Chest CT, axial plane, 120 kVp, kernel STANDARD. Slice 202/509 from the bottom of the scan; thickness 1.25 mm; image width 360 mm.
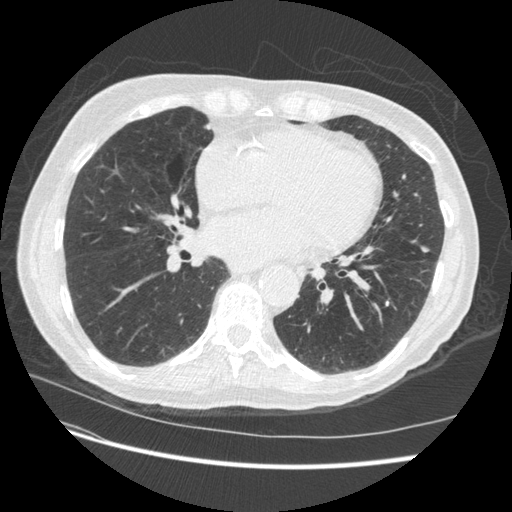
Pulmonary nodule at left=420, top=245, right=431, bottom=254 (box = the union of the readers' outlines on this slice), outlined by three of the four readers; median longest diameter on this slice 7.6 mm (readers' outlines 5.1–8.0 mm). Median ratings and the readers' spread, for the whole nodule: texture 5/5 (solid) from all three readers; margin 4/5 from all three readers; sphericity 4/5 at the median of three readers, spread 3/5 (ovoid) to 4/5; calcification absent from all three readers; internal structure soft tissue from all three readers; median subtlety 4/5 (readers ranged 4–5); median malignancy likelihood 3/5 (readers ranged 2–5). Scale key (1–5): texture non-solid→solid, margin indistinct→circumscribed, sphericity linear→round, subtlety extremely subtle→obvious, malignancy likelihood highly unlikely→highly suspicious of cancer. Box edges are in pixels from the top-left corner of the image.